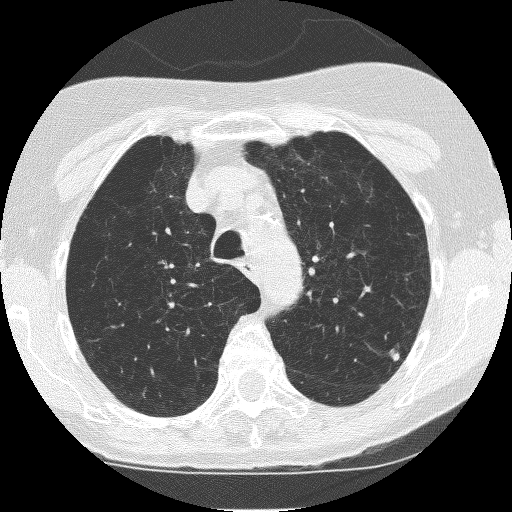
Axial slice 182 of 235 of a chest CT (slice 1 is the lowest), reconstructed with the BONE kernel at 120 kVp; 1.25 mm slice thickness and 275 mm image width.
Pulmonary nodule at left=388, top=348, right=400, bottom=361 (box = the union of the readers' outlines on this slice), outlined by all four readers; longest diameter on this slice 6.3–8.1 mm across the four outlines. Ratings across the readers, for the whole nodule: texture from 4/5 to 5/5 (solid) across the four readers; margin from 3/5 to 5/5 (circumscribed) across the four readers; sphericity from 3/5 (ovoid) to 4/5 across the four readers; calcification absent from all four readers; internal structure soft tissue, all four readers agreeing; subtlety 4–5/5 (the readers disagree); malignancy likelihood from 3/5 to 4/5 across the four readers. Scale key (1–5): texture non-solid→solid, margin indistinct→circumscribed, sphericity linear→round, subtlety extremely subtle→obvious, malignancy likelihood highly unlikely→highly suspicious of cancer. Box edges are in pixels from the top-left corner of the image.